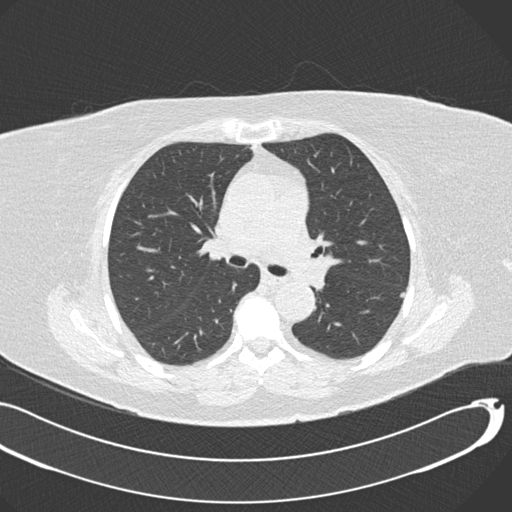
One axial slice (103 of 177, counting up from the lowest) of a chest CT acquired at 120 kVp with the B30f kernel; the image is 380 mm wide and the slice is 2.00 mm thick.
Pulmonary nodule, outlined by one of the four readers. Box on this slice left=400, top=292, right=405, bottom=297, that reader's outline on this slice; longest diameter on this slice 4.8 mm. Ratings by that reader, for the whole nodule: texture 4/5; margin 5/5 (circumscribed); sphericity 3/5 (ovoid); calcification absent; internal structure soft tissue; subtlety 4/5; malignancy likelihood 2/5. Scale key (1–5): texture non-solid→solid, margin indistinct→circumscribed, sphericity linear→round, subtlety extremely subtle→obvious, malignancy likelihood highly unlikely→highly suspicious of cancer. Box edges are in pixels from the top-left corner of the image.